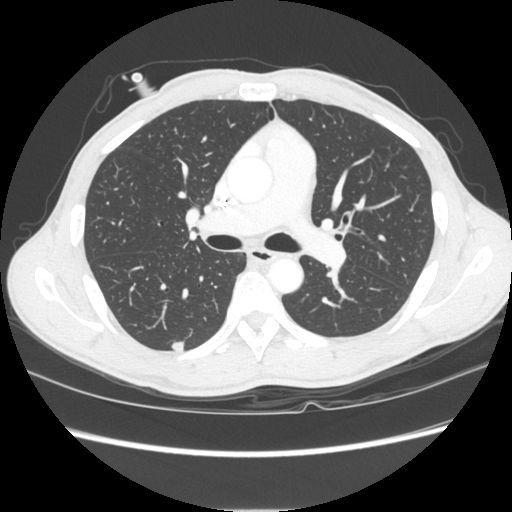
Chest CT, axial plane, 120 kVp, kernel STANDARD. Slice 157/261 from the bottom of the scan; thickness 1.25 mm; image width 350 mm.
Pulmonary nodule, outlined by all four readers. Box on this slice left=171, top=341, right=184, bottom=352, the union of the readers' outlines on this slice; longest diameter on this slice 9.3–10.2 mm across the four outlines. The readers' ratings, as ranges where they differ, for the whole nodule: texture 5/5 (solid) from all four readers; margin from 4/5 to 5/5 (circumscribed) across the four readers; sphericity from 3/5 (ovoid) to 5/5 (round) across the four readers; calcification absent, all four readers agreeing; internal structure soft tissue, all four readers agreeing; subtlety rated between 3 and 5 out of 5 by the four readers; malignancy likelihood rated between 2 and 5 out of 5 by the four readers. Scale key (1–5): texture non-solid→solid, margin indistinct→circumscribed, sphericity linear→round, subtlety extremely subtle→obvious, malignancy likelihood highly unlikely→highly suspicious of cancer. Box edges are in pixels from the top-left corner of the image.